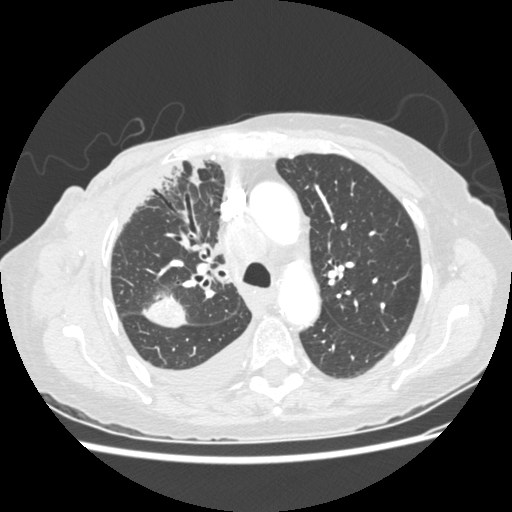
Chest CT, axial plane, 120 kVp, kernel STANDARD. Slice 181/238 from the bottom of the scan; thickness 1.25 mm; image width 340 mm.
Pulmonary nodule outlined by two of the four readers; box left=143, top=294, right=186, bottom=328 (the union of the readers' outlines on this slice); median longest diameter on this slice 28.6 mm (readers' outlines 28.5–28.8 mm). Ratings, median across the readers with their spread, for the whole nodule: texture 5/5 (solid) from both readers; margin 4.5/5 at the median of two readers, spread 4/5 to 5/5 (circumscribed); sphericity 4/5, both readers agreeing; calcification absent from both readers; internal structure soft tissue from both readers; subtlety 5/5 from both readers; median malignancy likelihood 4/5 (readers ranged 3–5). Scale key (1–5): texture non-solid→solid, margin indistinct→circumscribed, sphericity linear→round, subtlety extremely subtle→obvious, malignancy likelihood highly unlikely→highly suspicious of cancer. Box edges are in pixels from the top-left corner of the image.